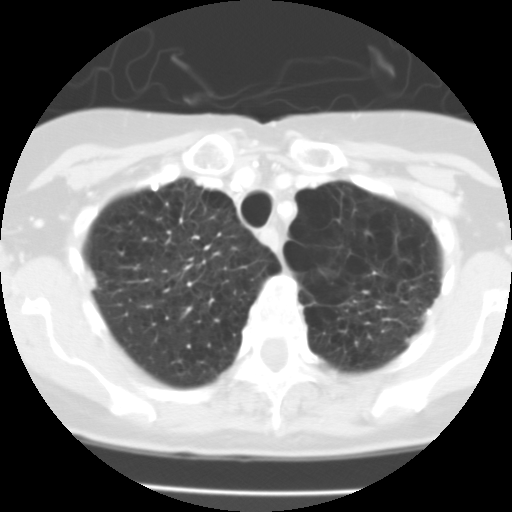
One axial slice (84 of 100, counting up from the lowest) of a chest CT acquired at 135 kVp with the FC01 kernel; the image is 276 mm wide and the slice is 3.00 mm thick.
Pulmonary nodule, outlined by two of the four readers. Box on this slice left=151, top=183, right=158, bottom=191, the union of the readers' outlines on this slice; the two outlines give a longest diameter on this slice between 4.1 and 5.4 mm. Ratings across the readers, for the whole nodule: texture 5/5 (solid) from both readers; margin 5/5 (circumscribed), both readers agreeing; sphericity 5/5 (round), both readers agreeing; calcification solid calcification, both readers agreeing; internal structure soft tissue, both readers agreeing; subtlety 4/5 from both readers; malignancy likelihood 1/5 from both readers. Scale key (1–5): texture non-solid→solid, margin indistinct→circumscribed, sphericity linear→round, subtlety extremely subtle→obvious, malignancy likelihood highly unlikely→highly suspicious of cancer. Box edges are in pixels from the top-left corner of the image.